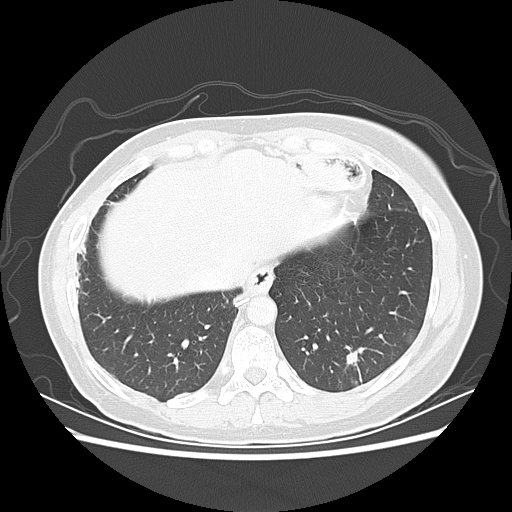
Chest CT, axial plane, 120 kVp, kernel LUNG. Slice 54/133 from the bottom of the scan; thickness 2.50 mm; image width 360 mm.
Pulmonary nodule at left=346, top=350, right=358, bottom=367 (box = the union of the readers' outlines on this slice), outlined by all four readers; longest diameter on this slice 10.0–13.7 mm across the four outlines. The readers' ratings, as ranges where they differ, for the whole nodule: texture from 4/5 to 5/5 (solid) across the four readers; margin from 3/5 to 4/5 across the four readers; sphericity from 3/5 (ovoid) to 5/5 (round) across the four readers; calcification absent, all four readers agreeing; internal structure soft tissue from all four readers; subtlety 4–5/5 (the readers disagree); malignancy likelihood 3–4/5 (the readers disagree). Scale key (1–5): texture non-solid→solid, margin indistinct→circumscribed, sphericity linear→round, subtlety extremely subtle→obvious, malignancy likelihood highly unlikely→highly suspicious of cancer. Box edges are in pixels from the top-left corner of the image.